Axial slice 88 of 150 of a chest CT (slice 1 is the lowest), reconstructed with the LUNG kernel at 120 kVp; 2.50 mm slice thickness and 400 mm image width.
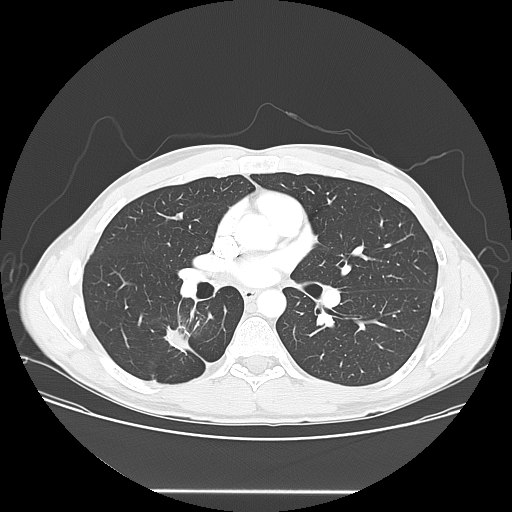
Pulmonary nodule at left=178, top=213, right=184, bottom=219 (box = that reader's outline on this slice), outlined by one of the four readers; longest diameter on this slice 6.6 mm. Ratings by that reader, for the whole nodule: texture 5/5 (solid); margin 5/5 (circumscribed); sphericity 3/5 (ovoid); calcification solid calcification; internal structure soft tissue; subtlety 4/5; malignancy likelihood 1/5. Scale key (1–5): texture non-solid→solid, margin indistinct→circumscribed, sphericity linear→round, subtlety extremely subtle→obvious, malignancy likelihood highly unlikely→highly suspicious of cancer. Box edges are in pixels from the top-left corner of the image.